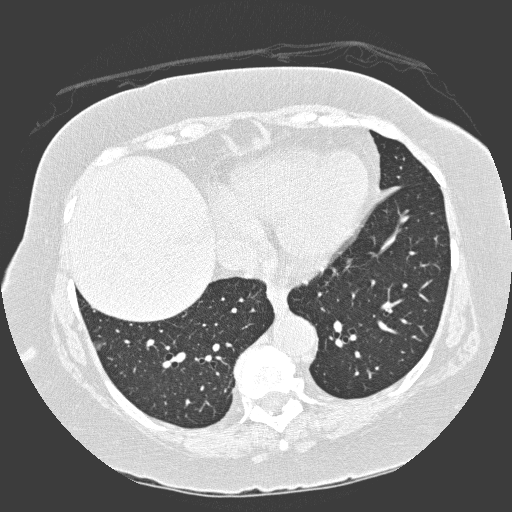
Axial chest CT slice 116 of 300 (counted from the lowest slice); tube voltage 120 kVp, convolution kernel D; slices 1.00 mm thick, image width 335 mm.
Pulmonary nodule outlined by one of the four readers; box left=94, top=340, right=102, bottom=350 (that reader's outline on this slice); longest diameter on this slice 6.7 mm. Ratings by that reader, for the whole nodule: texture 1/5 (non-solid); margin 1/5 (indistinct); sphericity 3/5 (ovoid); calcification absent; internal structure soft tissue; subtlety 5/5; malignancy likelihood 3/5. Scale key (1–5): texture non-solid→solid, margin indistinct→circumscribed, sphericity linear→round, subtlety extremely subtle→obvious, malignancy likelihood highly unlikely→highly suspicious of cancer. Box edges are in pixels from the top-left corner of the image.